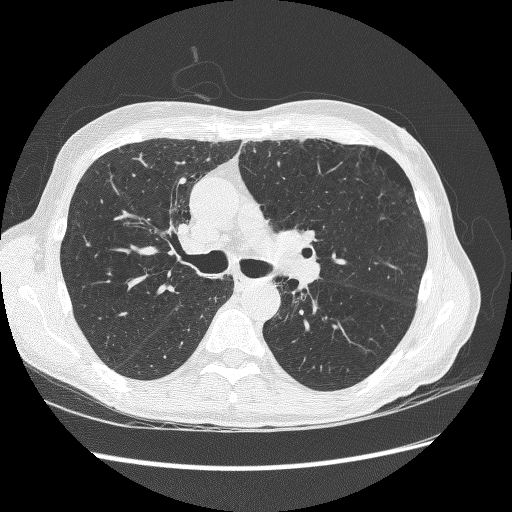
Slice 165/278 of a chest CT, counting up from the lowest; image width 364 mm, slice thickness 1.25 mm. None of the four readers outlined a nodule of 3 mm or more on this slice.
Acquired at 120 kVp and reconstructed with the BONE kernel.